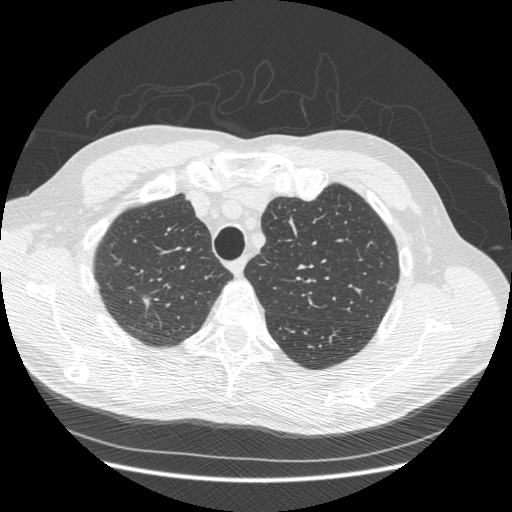
One axial slice (390 of 493, counting up from the lowest) of a chest CT acquired at 120 kVp with the STANDARD kernel; the image is 380 mm wide and the slice is 1.25 mm thick.
Pulmonary nodule at left=142, top=295, right=150, bottom=306 (box = the union of the readers' outlines on this slice), outlined by three of the four readers; longest diameter on this slice 6.0–8.7 mm across the three outlines. The readers' ratings, as ranges where they differ, for the whole nodule: texture from 2/5 to 4/5 across the three readers; margin from 3/5 to 4/5 across the three readers; sphericity from 2/5 to 3/5 (ovoid) across the three readers; calcification absent, all three readers agreeing; internal structure soft tissue, all three readers agreeing; subtlety from 3/5 to 4/5 across the three readers; malignancy likelihood 3–5/5 (the readers disagree). Scale key (1–5): texture non-solid→solid, margin indistinct→circumscribed, sphericity linear→round, subtlety extremely subtle→obvious, malignancy likelihood highly unlikely→highly suspicious of cancer. Box edges are in pixels from the top-left corner of the image.